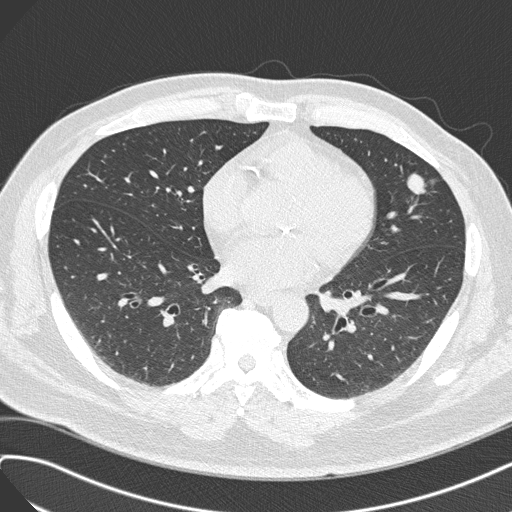
This is axial slice 144 of 308 (slice 1 is the lowest) of a chest CT; the image is 360 mm wide and the slice is 1.00 mm thick. Pulmonary nodule, outlined by all four readers. Box on this slice left=407, top=172, right=427, bottom=195, the union of the readers' outlines on this slice; longest diameter on this slice 16.2–17.7 mm across the four outlines. The readers' ratings, as ranges where they differ, for the whole nodule: texture 5/5 (solid) from all four readers; margin from 4/5 to 5/5 (circumscribed) across the four readers; sphericity from 3/5 (ovoid) to 5/5 (round) across the four readers; calcification absent from all four readers; internal structure soft tissue, all four readers agreeing; subtlety 5/5, all four readers agreeing; malignancy likelihood 3–5/5 (the readers disagree). Scale key (1–5): texture non-solid→solid, margin indistinct→circumscribed, sphericity linear→round, subtlety extremely subtle→obvious, malignancy likelihood highly unlikely→highly suspicious of cancer. Box edges are in pixels from the top-left corner of the image.
Acquired at 120 kVp and reconstructed with the B45f kernel.